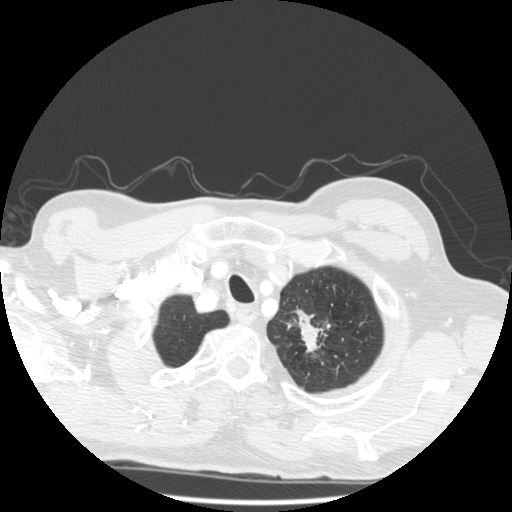
Axial slice 458 of 501 of a chest CT (slice 1 is the lowest), reconstructed with the STANDARD kernel at 140 kVp; 1.25 mm slice thickness and 360 mm image width.
Pulmonary nodule outlined by three of the four readers; box left=293, top=306, right=328, bottom=353 (the union of the readers' outlines on this slice); median longest diameter on this slice 31.1 mm (readers' outlines 30.9–34.9 mm). Median ratings and the readers' spread, for the whole nodule: texture 5/5 (solid) at the median of three readers, spread 4/5 to 5/5 (solid); margin 3/5 at the median of three readers, spread 1/5 (indistinct) to 5/5 (circumscribed); sphericity 3/5 (ovoid) at the median of three readers, spread 2/5 to 5/5 (round); calcification absent from all three readers; internal structure soft tissue from all three readers; subtlety 5/5, all three readers agreeing; malignancy likelihood 5/5 at the median of three readers, spread 4–5. Scale key (1–5): texture non-solid→solid, margin indistinct→circumscribed, sphericity linear→round, subtlety extremely subtle→obvious, malignancy likelihood highly unlikely→highly suspicious of cancer. Box edges are in pixels from the top-left corner of the image.